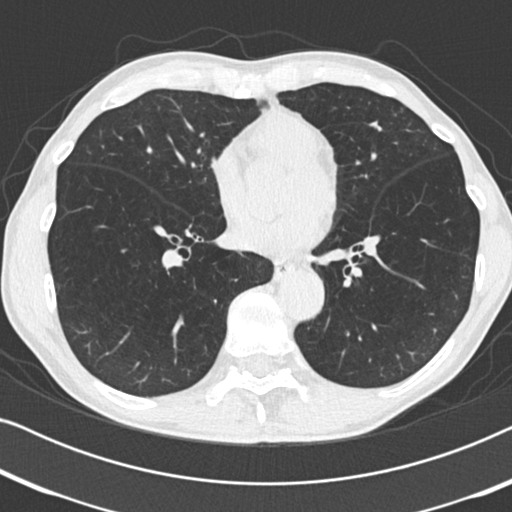
Axial slice 109 of 225 of a chest CT (slice 1 is the lowest), reconstructed with the B30f kernel at 120 kVp; 2.00 mm slice thickness and 330 mm image width.
Pulmonary nodule, outlined by one of the four readers. Box on this slice left=369, top=121, right=382, bottom=131, that reader's outline on this slice; longest diameter on this slice 9.5 mm. That reader's ratings, for the whole nodule: texture 5/5 (solid); margin 4/5; sphericity 3/5 (ovoid); calcification absent; internal structure soft tissue; subtlety 2/5; malignancy likelihood 2/5. Scale key (1–5): texture non-solid→solid, margin indistinct→circumscribed, sphericity linear→round, subtlety extremely subtle→obvious, malignancy likelihood highly unlikely→highly suspicious of cancer. Box edges are in pixels from the top-left corner of the image.